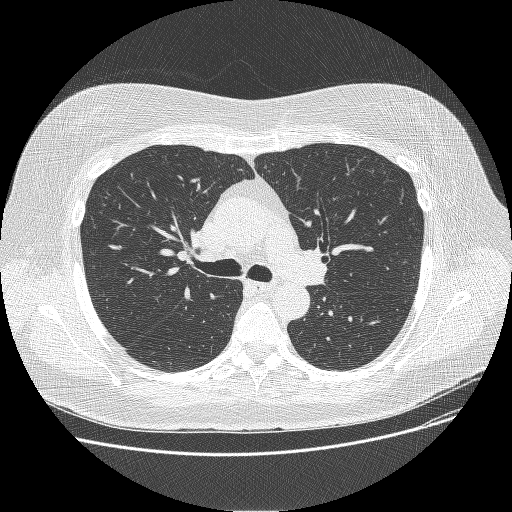
Slice 188/270 of a chest CT, counting up from the lowest; image width 360 mm, slice thickness 1.25 mm. The readers outlined no nodule of 3 mm or more on this slice.
Scan settings: 120 kVp, BONE reconstruction kernel.